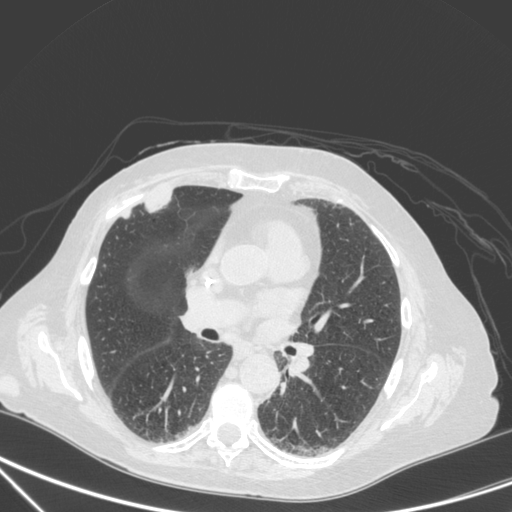
One axial slice (177 of 350, counting up from the lowest) of a chest CT acquired at 120 kVp with the C kernel; the image is 371 mm wide and the slice is 1.50 mm thick.
Two pulmonary nodules on this slice, listed from the image's left to its right. (1) Pulmonary nodule, outlined by one of the four readers. Box on this slice left=122, top=210, right=132, bottom=219, that reader's outline on this slice; longest diameter on this slice 9.3 mm. That reader's ratings, for the whole nodule: texture 5/5 (solid); margin 4/5; sphericity 4/5; calcification absent; internal structure soft tissue; subtlety 5/5; malignancy likelihood 4/5. (2) Pulmonary nodule outlined by one of the four readers; box left=145, top=191, right=172, bottom=212 (that reader's outline on this slice); longest diameter on this slice 22.9 mm. That reader's ratings, for the whole nodule: texture 5/5 (solid); margin 4/5; sphericity 2/5; calcification absent; internal structure soft tissue; subtlety 5/5; malignancy likelihood 4/5. Scale key (1–5): texture non-solid→solid, margin indistinct→circumscribed, sphericity linear→round, subtlety extremely subtle→obvious, malignancy likelihood highly unlikely→highly suspicious of cancer. Box edges are in pixels from the top-left corner of the image.